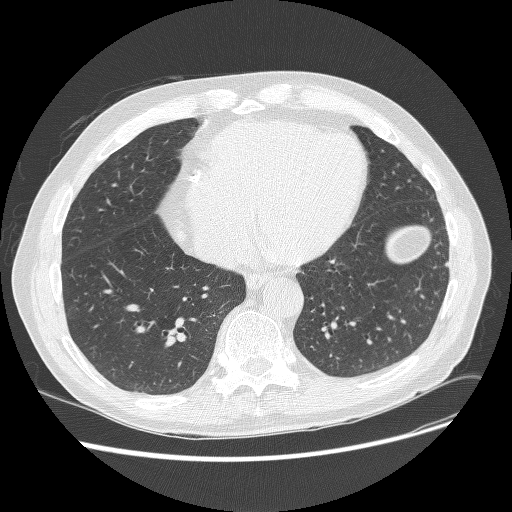
One axial slice (102 of 268, counting up from the lowest) of a chest CT acquired at 120 kVp with the BONE kernel; the image is 380 mm wide and the slice is 1.25 mm thick.
Pulmonary nodule at left=444, top=261, right=449, bottom=267 (box = the union of the readers' outlines on this slice), outlined by three of the four readers; the three outlines give a longest diameter on this slice between 3.7 and 5.4 mm. The readers' ratings, as ranges where they differ, for the whole nodule: texture from 4/5 to 5/5 (solid) across the three readers; margin from 2/5 to 5/5 (circumscribed) across the three readers; sphericity from 3/5 (ovoid) to 5/5 (round) across the three readers; calcification absent, all three readers agreeing; internal structure soft tissue, all three readers agreeing; subtlety from 3/5 to 4/5 across the three readers; malignancy likelihood rated between 2 and 3 out of 5 by the three readers. Scale key (1–5): texture non-solid→solid, margin indistinct→circumscribed, sphericity linear→round, subtlety extremely subtle→obvious, malignancy likelihood highly unlikely→highly suspicious of cancer. Box edges are in pixels from the top-left corner of the image.